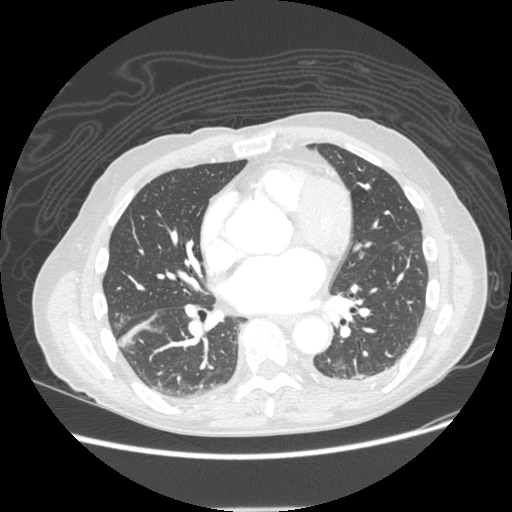
One axial slice (96 of 232, counting up from the lowest) of a chest CT acquired at 120 kVp with the STANDARD kernel; the image is 380 mm wide and the slice is 1.25 mm thick.
Pulmonary nodule outlined by two of the four readers; box left=391, top=240, right=405, bottom=252 (the union of the readers' outlines on this slice); longest diameter on this slice 9.1 mm on average over the two outlines (6.8–11.3 mm). The readers' prevailing ratings and who disagreed, for the whole nodule: texture split among the readers: 1/5 (non-solid) (one), 3/5 (part-solid) (one); margin split among the readers: 1/5 (indistinct) (one), 2/5 (one); sphericity split among the readers: 2/5 (one), 5/5 (round) (one); calcification absent, both readers agreeing; internal structure soft tissue from both readers; subtlety split among the readers: 1/5 (one), 2/5 (one); malignancy likelihood 2/5, both readers agreeing. Scale key (1–5): texture non-solid→solid, margin indistinct→circumscribed, sphericity linear→round, subtlety extremely subtle→obvious, malignancy likelihood highly unlikely→highly suspicious of cancer. Box edges are in pixels from the top-left corner of the image.